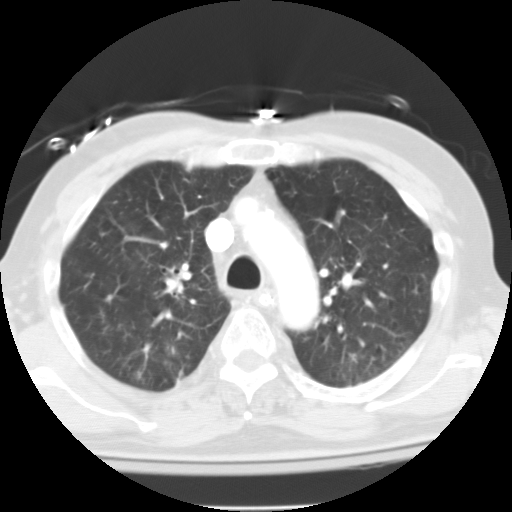
Slice 92/125 of a chest CT, counting up from the lowest; image width 322 mm, slice thickness 3.00 mm. Pulmonary nodule at left=170, top=346, right=176, bottom=355 (box = that reader's outline on this slice), outlined once (the source holds six more outlines, not used); longest diameter on this slice 6.2 mm. Ratings by that reader, for the whole nodule: texture 4/5; margin 2/5; sphericity 2/5; calcification absent; internal structure soft tissue; subtlety 5/5; malignancy likelihood 5/5. Scale key (1–5): texture non-solid→solid, margin indistinct→circumscribed, sphericity linear→round, subtlety extremely subtle→obvious, malignancy likelihood highly unlikely→highly suspicious of cancer. Box edges are in pixels from the top-left corner of the image.
Acquired at 135 kVp and reconstructed with the FC10 kernel.